Axial chest CT slice 107 of 261 (counted from the lowest slice); tube voltage 120 kVp, convolution kernel STANDARD; slices 1.25 mm thick, image width 400 mm.
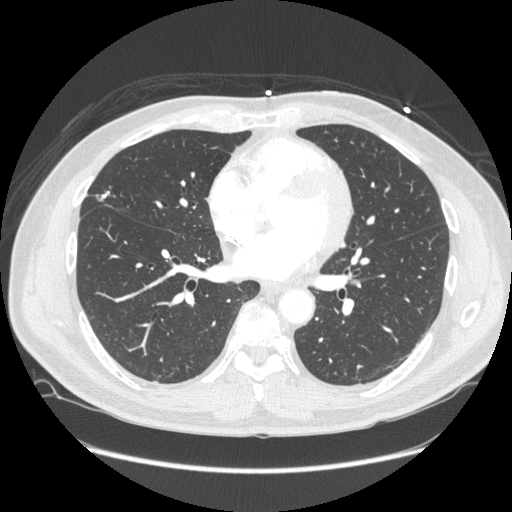
Pulmonary nodule, outlined by all four readers. Box on this slice left=100, top=190, right=111, bottom=200, the union of the readers' outlines on this slice; longest diameter on this slice 7.8 mm on average over the four outlines (5.2–9.5 mm). Ratings, by the readers' most common answer with dissent counted, for the whole nodule: texture 5/5 (solid) from all four readers; margin 5/5 (circumscribed) by three of four readers; the rest gave 4/5 (one); sphericity 3/5 (ovoid) by two of four readers; the rest gave 4/5 (one), 5/5 (round) (one); calcification solid calcification by three of four readers, absent (one); internal structure soft tissue from all four readers; subtlety 5/5 from all four readers; malignancy likelihood 1/5 by three of four readers; the rest gave 4/5 (one). Scale key (1–5): texture non-solid→solid, margin indistinct→circumscribed, sphericity linear→round, subtlety extremely subtle→obvious, malignancy likelihood highly unlikely→highly suspicious of cancer. Box edges are in pixels from the top-left corner of the image.